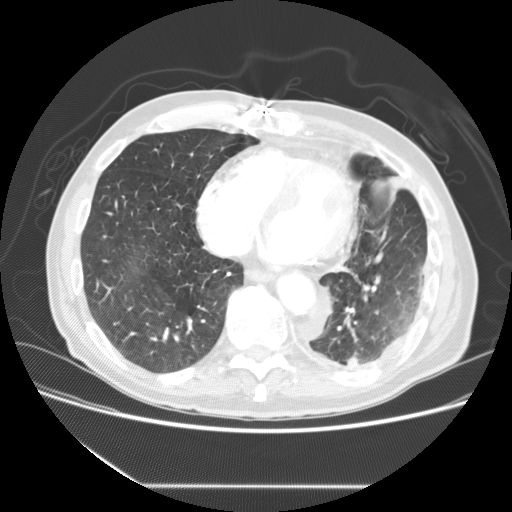
One axial slice (63 of 149, counting up from the lowest) of a chest CT acquired at 120 kVp with the STANDARD kernel; the image is 380 mm wide and the slice is 2.50 mm thick.
Pulmonary nodule outlined by one of the four readers; box left=346, top=355, right=358, bottom=365 (that reader's outline on this slice); longest diameter on this slice 9.0 mm. That reader's ratings, for the whole nodule: texture 5/5 (solid); margin 5/5 (circumscribed); sphericity 4/5; calcification absent; internal structure soft tissue; subtlety 3/5; malignancy likelihood 2/5. Scale key (1–5): texture non-solid→solid, margin indistinct→circumscribed, sphericity linear→round, subtlety extremely subtle→obvious, malignancy likelihood highly unlikely→highly suspicious of cancer. Box edges are in pixels from the top-left corner of the image.